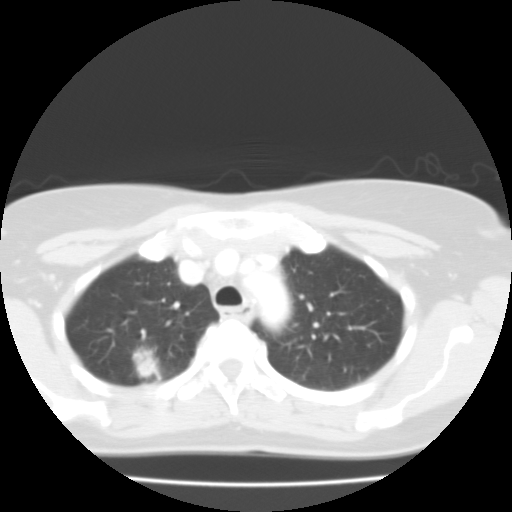
Chest CT, axial plane, 135 kVp, kernel FC01. Slice 75/99 from the bottom of the scan; thickness 3.00 mm; image width 300 mm.
Pulmonary nodule outlined by all four readers; box left=130, top=346, right=162, bottom=380 (the union of the readers' outlines on this slice); the four outlines give a longest diameter on this slice between 20.2 and 22.8 mm. Ratings across the readers, for the whole nodule: texture 5/5 (solid), all four readers agreeing; margin from 4/5 to 5/5 (circumscribed) across the four readers; sphericity from 4/5 to 5/5 (round) across the four readers; calcification absent, all four readers agreeing; internal structure soft tissue, all four readers agreeing; subtlety rated between 3 and 5 out of 5 by the four readers; malignancy likelihood from 2/5 to 5/5 across the four readers. Scale key (1–5): texture non-solid→solid, margin indistinct→circumscribed, sphericity linear→round, subtlety extremely subtle→obvious, malignancy likelihood highly unlikely→highly suspicious of cancer. Box edges are in pixels from the top-left corner of the image.